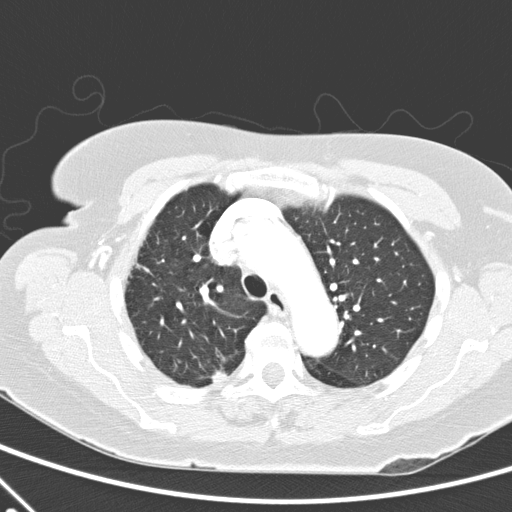
Chest CT, axial plane, 120 kVp, kernel D. Slice 169/248 from the bottom of the scan; thickness 2.00 mm; image width 324 mm.
Pulmonary nodule at left=211, top=371, right=228, bottom=383 (box = that reader's outline on this slice), outlined by one of the four readers; longest diameter on this slice 11.2 mm. Ratings by that reader, for the whole nodule: texture 5/5 (solid); margin 1/5 (indistinct); sphericity 2/5; calcification absent; internal structure soft tissue; subtlety 4/5; malignancy likelihood 2/5. Scale key (1–5): texture non-solid→solid, margin indistinct→circumscribed, sphericity linear→round, subtlety extremely subtle→obvious, malignancy likelihood highly unlikely→highly suspicious of cancer. Box edges are in pixels from the top-left corner of the image.